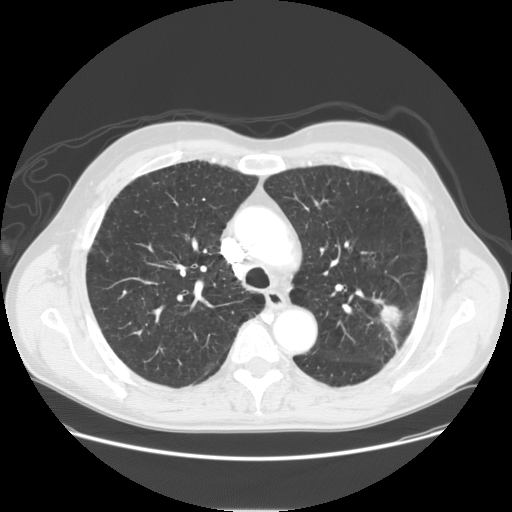
Axial chest CT slice 110 of 152 (counted from the lowest slice); tube voltage 120 kVp, convolution kernel STANDARD; slices 2.50 mm thick, image width 400 mm.
Pulmonary nodule outlined by all four readers; box left=380, top=304, right=402, bottom=330 (the union of the readers' outlines on this slice); median longest diameter on this slice 21.0 mm (readers' outlines 18.5–22.1 mm). Ratings, median across the readers with their spread, for the whole nodule: texture 5/5 (solid) at the median of four readers, spread 4/5 to 5/5 (solid); median margin 3.5/5 (readers ranged 3/5 to 4/5); sphericity 4.5/5 at the median of four readers, spread 3/5 (ovoid) to 5/5 (round); calcification absent, all four readers agreeing; internal structure soft tissue from all four readers; subtlety 5/5, all four readers agreeing; malignancy likelihood 5/5 at the median of four readers, spread 4–5. Scale key (1–5): texture non-solid→solid, margin indistinct→circumscribed, sphericity linear→round, subtlety extremely subtle→obvious, malignancy likelihood highly unlikely→highly suspicious of cancer. Box edges are in pixels from the top-left corner of the image.